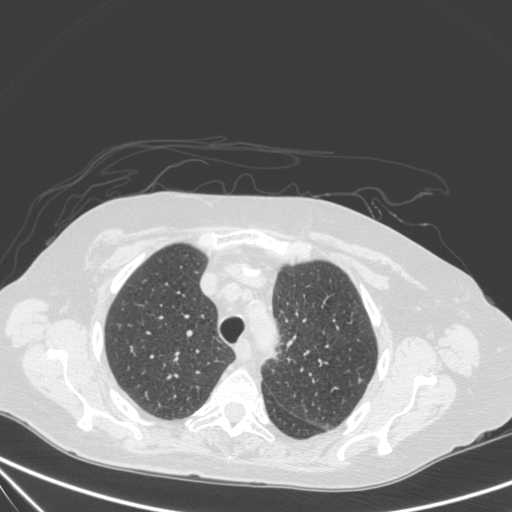
Axial chest CT slice 263 of 350 (counted from the lowest slice); tube voltage 120 kVp, convolution kernel C; slices 1.50 mm thick, image width 371 mm.
No nodule of 3 mm or larger was outlined by any of the four readers on this slice.